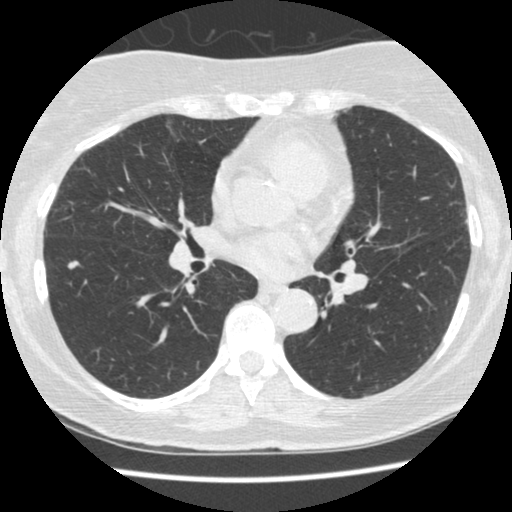
Axial slice 247 of 481 of a chest CT (slice 1 is the lowest), reconstructed with the STANDARD kernel at 120 kVp; 1.25 mm slice thickness and 310 mm image width.
Pulmonary nodule outlined by three of the four readers; box left=67, top=260, right=80, bottom=270 (the union of the readers' outlines on this slice); median longest diameter on this slice 7.7 mm (readers' outlines 6.5–7.9 mm). Ratings, median across the readers with their spread, for the whole nodule: texture 5/5 (solid), all three readers agreeing; median margin 4/5 (readers ranged 4/5 to 5/5 (circumscribed)); median sphericity 3/5 (ovoid) (readers ranged 3/5 (ovoid) to 4/5); calcification absent from all three readers; internal structure soft tissue, all three readers agreeing; subtlety 4/5 from all three readers; malignancy likelihood 3/5 from all three readers. Scale key (1–5): texture non-solid→solid, margin indistinct→circumscribed, sphericity linear→round, subtlety extremely subtle→obvious, malignancy likelihood highly unlikely→highly suspicious of cancer. Box edges are in pixels from the top-left corner of the image.